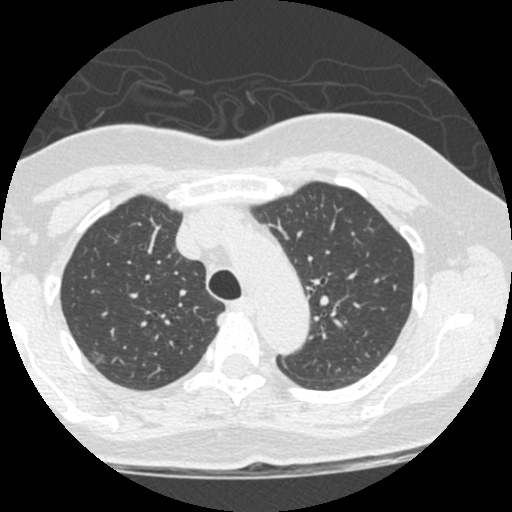
This is axial slice 391 of 490 (slice 1 is the lowest) of a chest CT; the image is 280 mm wide and the slice is 1.25 mm thick. Pulmonary nodule at left=88, top=350, right=108, bottom=365 (box = the union of the readers' outlines on this slice), outlined by three of the four readers, two of them on this slice; median longest diameter on this slice 11.5 mm (readers' outlines 10.3–12.8 mm). Median ratings and the readers' spread, for the whole nodule: texture 1/5 (non-solid) at the median of three readers, spread 1/5 (non-solid) to 5/5 (solid); median margin 2/5 (readers ranged 2/5 to 4/5); median sphericity 4/5 (readers ranged 3/5 (ovoid) to 5/5 (round)); calcification absent, all three readers agreeing; internal structure soft tissue, all three readers agreeing; median subtlety 5/5 (readers ranged 1–5); median malignancy likelihood 3/5 (readers ranged 2–5). Scale key (1–5): texture non-solid→solid, margin indistinct→circumscribed, sphericity linear→round, subtlety extremely subtle→obvious, malignancy likelihood highly unlikely→highly suspicious of cancer. Box edges are in pixels from the top-left corner of the image.
Acquired at 120 kVp and reconstructed with the STANDARD kernel.